Axial slice 115 of 161 of a chest CT (slice 1 is the lowest), reconstructed with the BONE kernel at 120 kVp; 1.25 mm slice thickness and 281 mm image width.
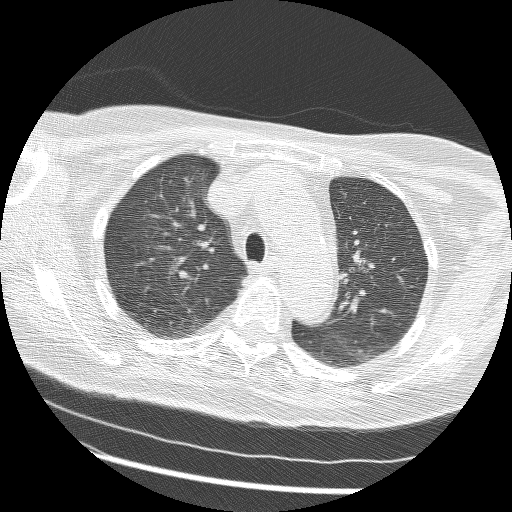
This slice carries no reader outline of a nodule 3 mm or larger.